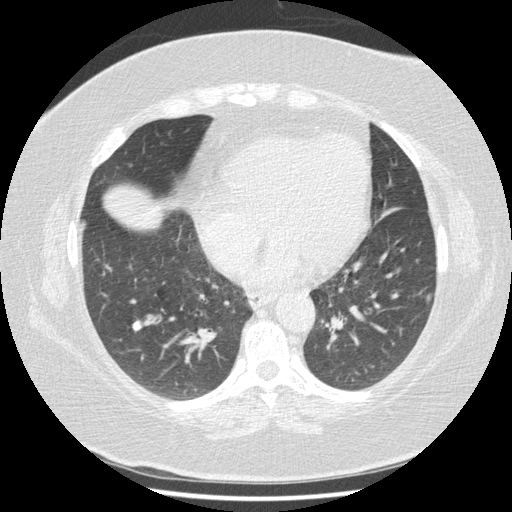
Axial chest CT slice 174 of 417 (counted from the lowest slice); tube voltage 120 kVp, convolution kernel STANDARD; slices 1.25 mm thick, image width 360 mm.
Two pulmonary nodules on this slice, listed from the image's left to its right. (1) Pulmonary nodule outlined by all four readers; box left=132, top=320, right=142, bottom=331 (the union of the readers' outlines on this slice); median longest diameter on this slice 7.8 mm (readers' outlines 7.6–8.6 mm). Ratings, median across the readers with their spread, for the whole nodule: texture 5/5 (solid) from all four readers; margin 5/5 (circumscribed), all four readers agreeing; sphericity 4/5 at the median of four readers, spread 3/5 (ovoid) to 4/5; calcification: solid calcification (three), absent (one); internal structure soft tissue, all four readers agreeing; subtlety 5/5, all four readers agreeing; malignancy likelihood 1/5, all four readers agreeing. (2) Pulmonary nodule, outlined by all four readers. Box on this slice left=424, top=293, right=433, bottom=305, the union of the readers' outlines on this slice; longest diameter on this slice 5.7–8.8 mm across the four outlines. The readers' ratings, as ranges where they differ, for the whole nodule: texture 5/5 (solid) from all four readers; margin from 4/5 to 5/5 (circumscribed) across the four readers; sphericity from 3/5 (ovoid) to 4/5 across the four readers; calcification absent from all four readers; internal structure soft tissue, all four readers agreeing; subtlety rated between 4 and 5 out of 5 by the four readers; malignancy likelihood 3–4/5 (the readers disagree). Scale key (1–5): texture non-solid→solid, margin indistinct→circumscribed, sphericity linear→round, subtlety extremely subtle→obvious, malignancy likelihood highly unlikely→highly suspicious of cancer. Box edges are in pixels from the top-left corner of the image.